Axial slice 52 of 133 of a chest CT (slice 1 is the lowest), reconstructed with the STANDARD kernel at 120 kVp; 2.50 mm slice thickness and 360 mm image width.
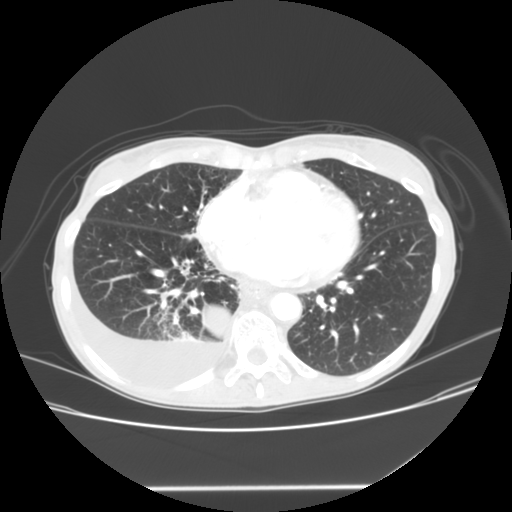
Pulmonary nodule outlined by two of the four readers; box left=202, top=303, right=232, bottom=338 (the union of the readers' outlines on this slice); longest diameter on this slice 25.7 mm on average over the two outlines (25.6–25.8 mm). Ratings, by the readers' most common answer with dissent counted, for the whole nodule: texture split among the readers: 4/5 (one), 5/5 (solid) (one); margin 5/5 (circumscribed), both readers agreeing; sphericity split among the readers: 4/5 (one), 5/5 (round) (one); calcification absent from both readers; internal structure soft tissue from both readers; subtlety 5/5, both readers agreeing; malignancy likelihood split among the readers: 2/5 (one), 3/5 (one). Scale key (1–5): texture non-solid→solid, margin indistinct→circumscribed, sphericity linear→round, subtlety extremely subtle→obvious, malignancy likelihood highly unlikely→highly suspicious of cancer. Box edges are in pixels from the top-left corner of the image.